One axial slice (85 of 113, counting up from the lowest) of a chest CT acquired at 120 kVp with the STANDARD kernel; the image is 360 mm wide and the slice is 2.50 mm thick.
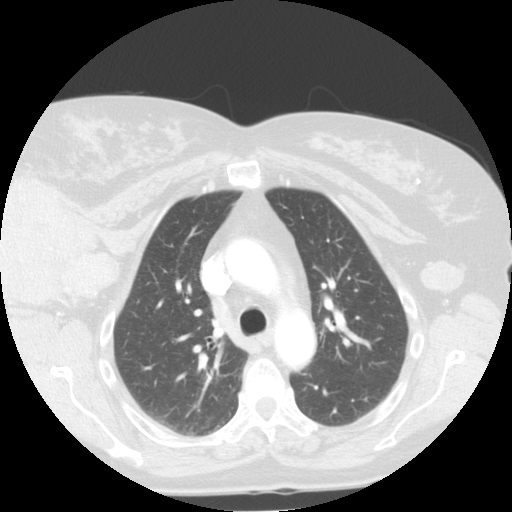
The readers outlined no nodule of 3 mm or more on this slice.